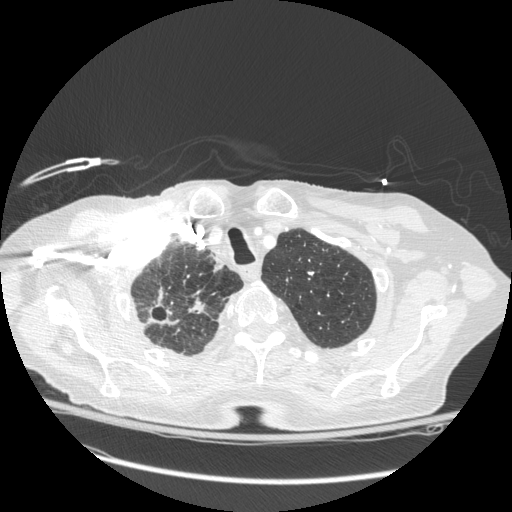
Axial chest CT slice 233 of 272 (counted from the lowest slice); 1.25 mm thick, image width 380 mm. Pulmonary nodule outlined by all four readers, one of them on this slice; box left=150, top=303, right=168, bottom=324 (the one reader's outline on this slice); longest diameter on this slice 16.9 mm. The readers' prevailing ratings and who disagreed, for the whole nodule: texture 5/5 (solid), all four readers agreeing; margin 3/5 by three of four readers; the rest gave 5/5 (circumscribed) (one); most readers (three of four) put sphericity at 3/5 (ovoid), others 4/5 (one); calcification absent, all four readers agreeing; internal structure soft tissue from all four readers; subtlety 5/5 from all four readers; malignancy likelihood 5/5 by three of four readers; the rest gave 4/5 (one). Scale key (1–5): texture non-solid→solid, margin indistinct→circumscribed, sphericity linear→round, subtlety extremely subtle→obvious, malignancy likelihood highly unlikely→highly suspicious of cancer. Box edges are in pixels from the top-left corner of the image.
Scan settings: 120 kVp, STANDARD reconstruction kernel.